Chest CT, axial plane, 135 kVp, kernel FC01. Slice 73/115 from the bottom of the scan; thickness 3.00 mm; image width 400 mm.
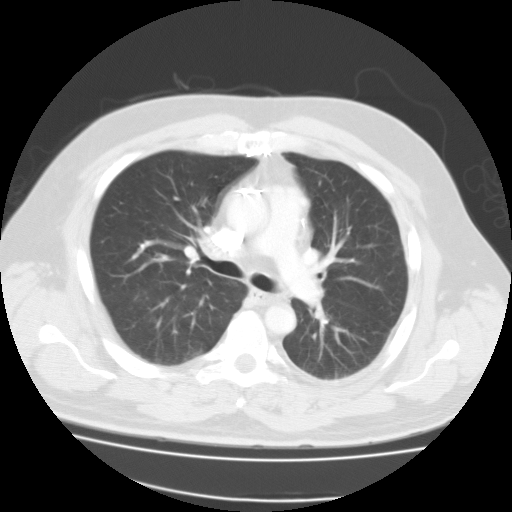
Pulmonary nodule at left=140, top=243, right=145, bottom=251 (box = the union of the readers' outlines on this slice), outlined by three of the four readers, two of them on this slice; the two outlines give a longest diameter on this slice between 3.3 and 6.3 mm. Ratings across the readers, for the whole nodule: texture 5/5 (solid) from all three readers; margin 5/5 (circumscribed), all three readers agreeing; sphericity from 2/5 to 4/5 across the three readers; calcification solid calcification, all three readers agreeing; internal structure soft tissue from all three readers; subtlety 4–5/5 (the readers disagree); malignancy likelihood 1/5, all three readers agreeing. Scale key (1–5): texture non-solid→solid, margin indistinct→circumscribed, sphericity linear→round, subtlety extremely subtle→obvious, malignancy likelihood highly unlikely→highly suspicious of cancer. Box edges are in pixels from the top-left corner of the image.